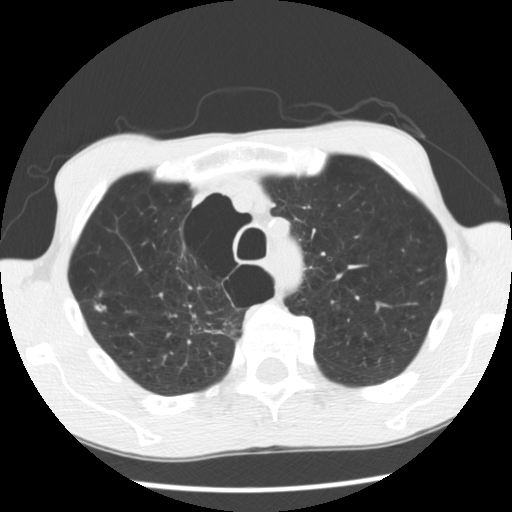
Axial chest CT slice 228 of 292 (counted from the lowest slice); tube voltage 120 kVp, convolution kernel STANDARD; slices 2.50 mm thick, image width 330 mm.
Pulmonary nodule outlined by two of the four readers; box left=94, top=304, right=106, bottom=312 (the union of the readers' outlines on this slice); median longest diameter on this slice 7.4 mm (readers' outlines 6.7–8.2 mm). Median ratings and the readers' spread, for the whole nodule: texture 4/5 from both readers; margin 4/5, both readers agreeing; sphericity 3/5 (ovoid) at the median of two readers, spread 2/5 to 4/5; calcification absent from both readers; internal structure soft tissue, both readers agreeing; subtlety 3/5 from both readers; malignancy likelihood 2.5/5 at the median of two readers, spread 2–3. Scale key (1–5): texture non-solid→solid, margin indistinct→circumscribed, sphericity linear→round, subtlety extremely subtle→obvious, malignancy likelihood highly unlikely→highly suspicious of cancer. Box edges are in pixels from the top-left corner of the image.